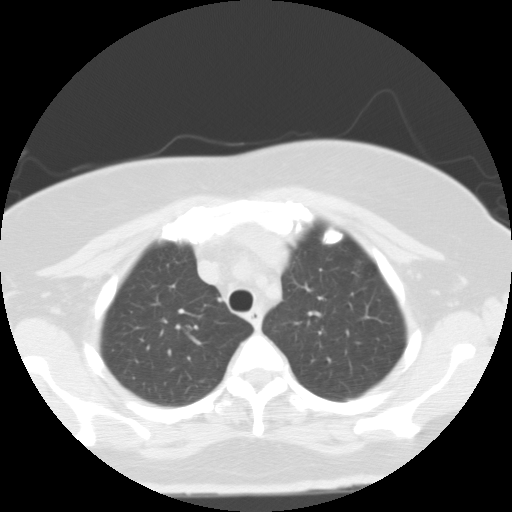
Axial chest CT slice 83 of 105 (counted from the lowest slice); 3.00 mm thick, image width 336 mm. No nodule 3 mm or larger was outlined here by any reader.
Scan settings: 135 kVp, FC01 reconstruction kernel.